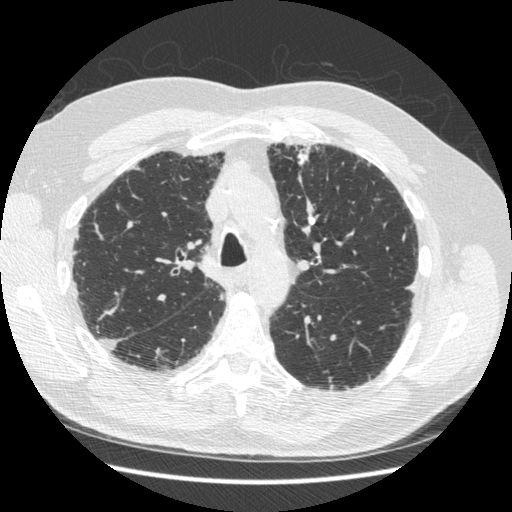
Slice 348/497 of a chest CT, counting up from the lowest; image width 360 mm, slice thickness 1.25 mm. Pulmonary nodule outlined by all four readers; box left=297, top=150, right=309, bottom=166 (the union of the readers' outlines on this slice); longest diameter on this slice 9.4 mm on average over the four outlines (7.3–11.1 mm). The readers' prevailing ratings and who disagreed, for the whole nodule: texture 5/5 (solid) from all four readers; most readers (three of four) put margin at 5/5 (circumscribed), others 3/5 (one); sphericity 5/5 (round) by two of four readers; the rest gave 2/5 (one), 4/5 (one); calcification solid calcification, all four readers agreeing; internal structure soft tissue, all four readers agreeing; subtlety 5/5 from all four readers; malignancy likelihood 1/5 from all four readers. Scale key (1–5): texture non-solid→solid, margin indistinct→circumscribed, sphericity linear→round, subtlety extremely subtle→obvious, malignancy likelihood highly unlikely→highly suspicious of cancer. Box edges are in pixels from the top-left corner of the image.
Acquired at 120 kVp and reconstructed with the STANDARD kernel.